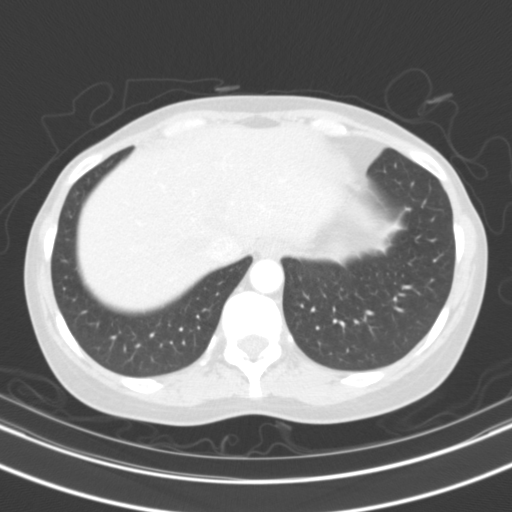
Axial chest CT slice 33 of 108 (counted from the lowest slice); tube voltage 130 kVp, convolution kernel B31s; slices 3.00 mm thick, image width 322 mm.
Pulmonary nodule at left=405, top=207, right=412, bottom=211 (box = the one reader's outline on this slice), outlined by all four readers, one of them on this slice; longest diameter on this slice 4.6 mm. Median ratings and the readers' spread, for the whole nodule: texture 5/5 (solid) from all four readers; margin 4.5/5 at the median of four readers, spread 4/5 to 5/5 (circumscribed); median sphericity 3.5/5 (readers ranged 3/5 (ovoid) to 5/5 (round)); calcification solid calcification from all four readers; internal structure soft tissue, all four readers agreeing; subtlety 4/5 at the median of four readers, spread 4–5; malignancy likelihood 1/5 from all four readers. Scale key (1–5): texture non-solid→solid, margin indistinct→circumscribed, sphericity linear→round, subtlety extremely subtle→obvious, malignancy likelihood highly unlikely→highly suspicious of cancer. Box edges are in pixels from the top-left corner of the image.